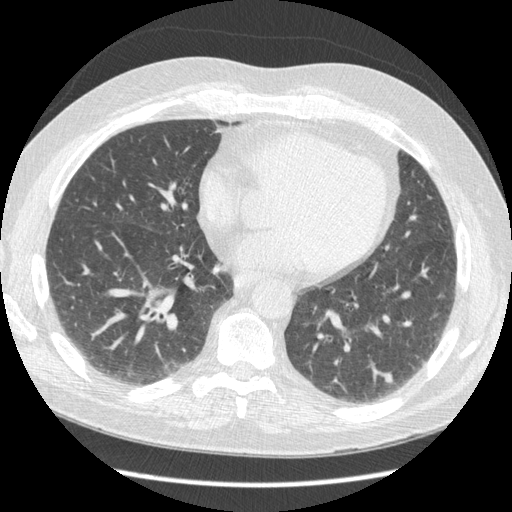
Slice 160/429 of a chest CT, counting up from the lowest; image width 360 mm, slice thickness 1.25 mm. Pulmonary nodule outlined by all four readers; box left=380, top=371, right=393, bottom=383 (the union of the readers' outlines on this slice); median longest diameter on this slice 8.1 mm (readers' outlines 7.0–11.1 mm). Ratings, median across the readers with their spread, for the whole nodule: texture 5/5 (solid) from all four readers; margin 4/5 at the median of four readers, spread 3/5 to 5/5 (circumscribed); median sphericity 4/5 (readers ranged 3/5 (ovoid) to 5/5 (round)); calcification absent, all four readers agreeing; internal structure soft tissue from all four readers; median subtlety 3.5/5 (readers ranged 3–5); malignancy likelihood 3/5 at the median of four readers, spread 2–4. Scale key (1–5): texture non-solid→solid, margin indistinct→circumscribed, sphericity linear→round, subtlety extremely subtle→obvious, malignancy likelihood highly unlikely→highly suspicious of cancer. Box edges are in pixels from the top-left corner of the image.
Tube voltage 120 kVp; convolution kernel STANDARD.